Axial slice 38 of 280 of a chest CT (slice 1 is the lowest), reconstructed with the D kernel at 140 kVp; 1.00 mm slice thickness and 410 mm image width.
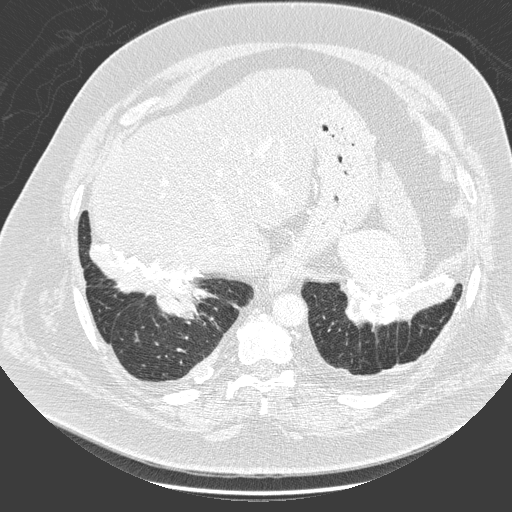
Pulmonary nodule at left=155, top=291, right=206, bottom=318 (box = that reader's outline on this slice), outlined by one of the four readers; longest diameter on this slice 42.8 mm. Ratings by that reader, for the whole nodule: texture 5/5 (solid); margin 4/5; sphericity 5/5 (round); calcification non-central calcification; internal structure soft tissue; subtlety 5/5; malignancy likelihood 5/5. Scale key (1–5): texture non-solid→solid, margin indistinct→circumscribed, sphericity linear→round, subtlety extremely subtle→obvious, malignancy likelihood highly unlikely→highly suspicious of cancer. Box edges are in pixels from the top-left corner of the image.